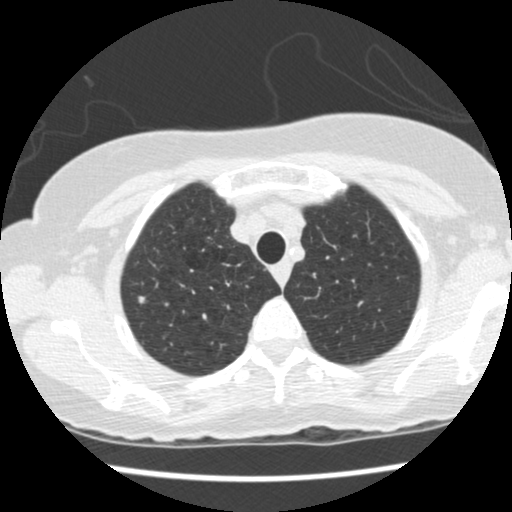
This is axial slice 383 of 458 (slice 1 is the lowest) of a chest CT; the image is 300 mm wide and the slice is 1.25 mm thick. Pulmonary nodule at left=138, top=295, right=145, bottom=304 (box = the union of the readers' outlines on this slice), outlined by all four readers; longest diameter on this slice 5.2 mm on average over the four outlines (4.7–5.5 mm). The readers' prevailing ratings and who disagreed, for the whole nodule: texture split among the readers: 4/5 (two), 5/5 (solid) (two); margin split among the readers: 3/5 (two), 4/5 (two); most readers (three of four) put sphericity at 4/5, others 5/5 (round) (one); calcification absent, all four readers agreeing; internal structure soft tissue from all four readers; subtlety 3/5 by two of four readers; the rest gave 4/5 (one), 5/5 (one); malignancy likelihood 2/5 by two of four readers; the rest gave 3/5 (one), 4/5 (one). Scale key (1–5): texture non-solid→solid, margin indistinct→circumscribed, sphericity linear→round, subtlety extremely subtle→obvious, malignancy likelihood highly unlikely→highly suspicious of cancer. Box edges are in pixels from the top-left corner of the image.
Tube voltage 120 kVp; convolution kernel STANDARD.